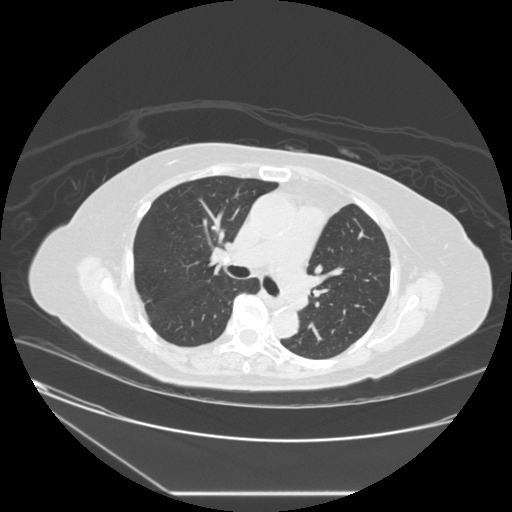
Slice 165/241 of a chest CT, counting up from the lowest; image width 396 mm, slice thickness 1.25 mm. Pulmonary nodule, outlined by three of the four readers, two of them on this slice. Box on this slice left=211, top=226, right=216, bottom=230, the union of the readers' outlines on this slice; the two outlines give a longest diameter on this slice between 3.5 and 4.5 mm. The readers' ratings, as ranges where they differ, for the whole nodule: texture 5/5 (solid) from all three readers; margin 5/5 (circumscribed), all three readers agreeing; sphericity from 3/5 (ovoid) to 5/5 (round) across the three readers; calcification: solid calcification (two), central calcification (one); internal structure soft tissue, all three readers agreeing; subtlety 4–5/5 (the readers disagree); malignancy likelihood 1/5 from all three readers. Scale key (1–5): texture non-solid→solid, margin indistinct→circumscribed, sphericity linear→round, subtlety extremely subtle→obvious, malignancy likelihood highly unlikely→highly suspicious of cancer. Box edges are in pixels from the top-left corner of the image.
Tube voltage 120 kVp; convolution kernel STANDARD.